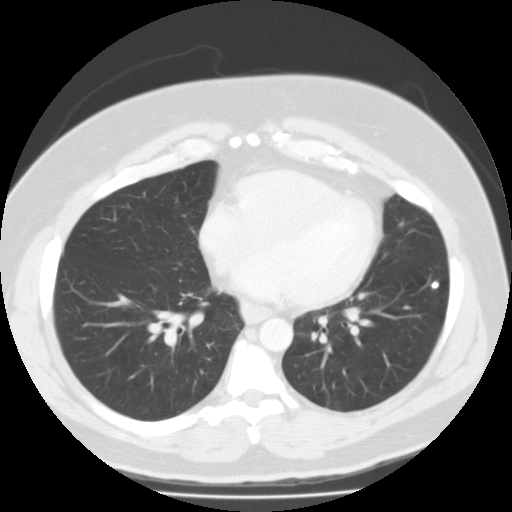
Chest CT, axial plane, 135 kVp, kernel FC01. Slice 60/126 from the bottom of the scan; thickness 3.00 mm; image width 381 mm.
Pulmonary nodule at left=431, top=281, right=439, bottom=289 (box = the union of the readers' outlines on this slice), outlined by all four readers; the four outlines give a longest diameter on this slice between 5.7 and 7.0 mm. Ratings across the readers, for the whole nodule: texture 5/5 (solid), all four readers agreeing; margin from 4/5 to 5/5 (circumscribed) across the four readers; sphericity from 4/5 to 5/5 (round) across the four readers; calcification solid calcification, all four readers agreeing; internal structure soft tissue, all four readers agreeing; subtlety 4–5/5 (the readers disagree); malignancy likelihood 1/5 from all four readers. Scale key (1–5): texture non-solid→solid, margin indistinct→circumscribed, sphericity linear→round, subtlety extremely subtle→obvious, malignancy likelihood highly unlikely→highly suspicious of cancer. Box edges are in pixels from the top-left corner of the image.